One axial slice (79 of 112, counting up from the lowest) of a chest CT acquired at 135 kVp with the FC01 kernel; the image is 337 mm wide and the slice is 3.00 mm thick.
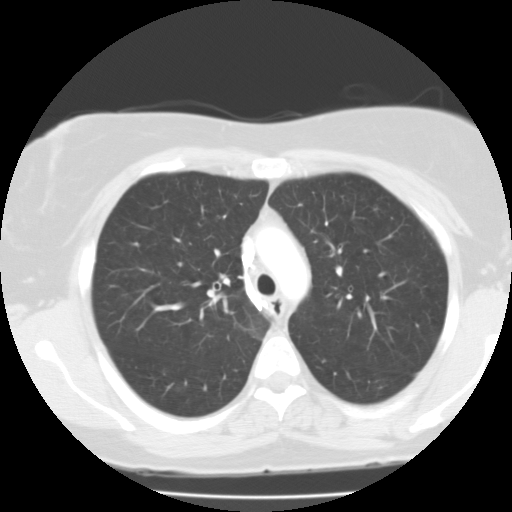
No nodule of 3 mm or larger was outlined by any of the four readers on this slice.